Axial slice 45 of 198 of a chest CT (slice 1 is the lowest), reconstructed with the B30f kernel at 120 kVp; 2.00 mm slice thickness and 360 mm image width.
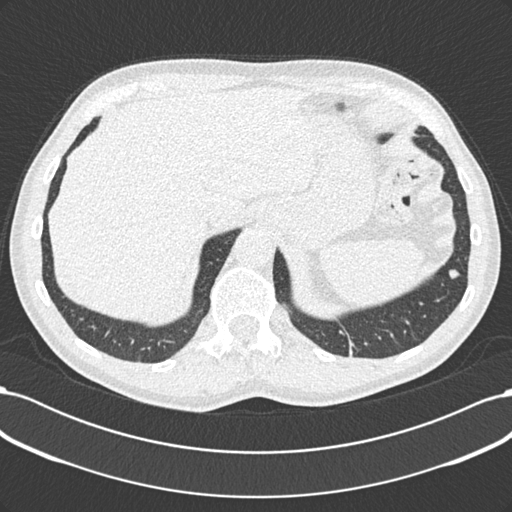
Pulmonary nodule outlined by all four readers; box left=448, top=269, right=460, bottom=279 (the union of the readers' outlines on this slice); median longest diameter on this slice 8.6 mm (readers' outlines 6.9–9.2 mm). Ratings, median across the readers with their spread, for the whole nodule: texture 5/5 (solid) at the median of four readers, spread 4/5 to 5/5 (solid); margin 5/5 (circumscribed) at the median of four readers, spread 4/5 to 5/5 (circumscribed); median sphericity 4/5 (readers ranged 4/5 to 5/5 (round)); calcification absent from all four readers; internal structure soft tissue, all four readers agreeing; median subtlety 4.5/5 (readers ranged 4–5); median malignancy likelihood 3/5 (readers ranged 3–4). Scale key (1–5): texture non-solid→solid, margin indistinct→circumscribed, sphericity linear→round, subtlety extremely subtle→obvious, malignancy likelihood highly unlikely→highly suspicious of cancer. Box edges are in pixels from the top-left corner of the image.